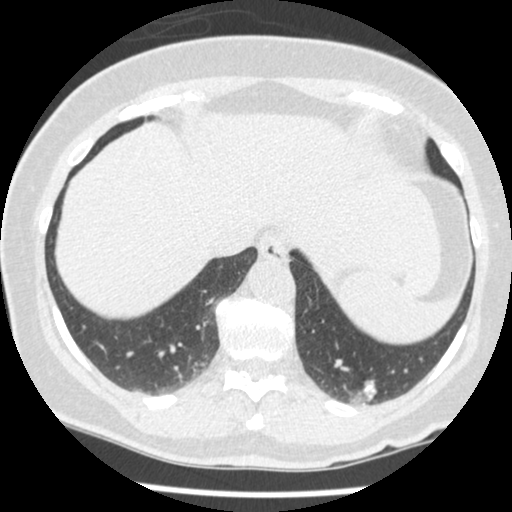
One axial slice (114 of 465, counting up from the lowest) of a chest CT acquired at 120 kVp with the STANDARD kernel; the image is 300 mm wide and the slice is 1.25 mm thick.
Pulmonary nodule at left=363, top=380, right=376, bottom=400 (box = the union of the readers' outlines on this slice), outlined by all four readers, three of them on this slice; median longest diameter on this slice 11.9 mm (readers' outlines 8.0–12.4 mm). Median ratings and the readers' spread, for the whole nodule: texture 5/5 (solid), all four readers agreeing; margin 4/5 at the median of four readers, spread 3/5 to 5/5 (circumscribed); sphericity 4/5 at the median of four readers, spread 3/5 (ovoid) to 4/5; calcification: absent (two), solid calcification (one), central calcification (one); internal structure soft tissue, all four readers agreeing; subtlety 5/5, all four readers agreeing; malignancy likelihood 2.5/5 at the median of four readers, spread 1–5. Scale key (1–5): texture non-solid→solid, margin indistinct→circumscribed, sphericity linear→round, subtlety extremely subtle→obvious, malignancy likelihood highly unlikely→highly suspicious of cancer. Box edges are in pixels from the top-left corner of the image.